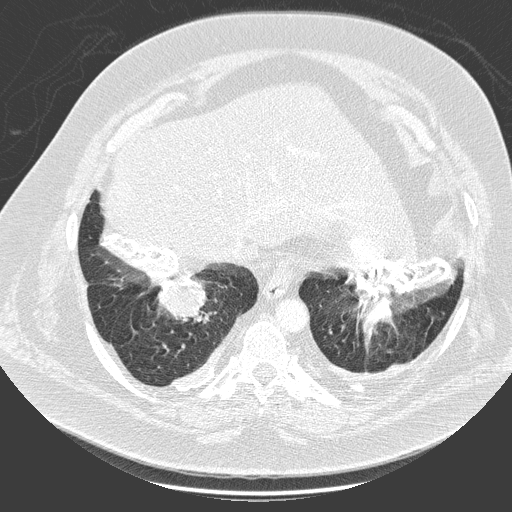
This is axial slice 50 of 280 (slice 1 is the lowest) of a chest CT; the image is 410 mm wide and the slice is 1.00 mm thick. Pulmonary nodule outlined by one of the four readers; box left=158, top=277, right=206, bottom=321 (that reader's outline on this slice); longest diameter on this slice 41.1 mm. Ratings by that reader, for the whole nodule: texture 5/5 (solid); margin 4/5; sphericity 5/5 (round); calcification non-central calcification; internal structure soft tissue; subtlety 5/5; malignancy likelihood 5/5. Scale key (1–5): texture non-solid→solid, margin indistinct→circumscribed, sphericity linear→round, subtlety extremely subtle→obvious, malignancy likelihood highly unlikely→highly suspicious of cancer. Box edges are in pixels from the top-left corner of the image.
Acquired at 140 kVp and reconstructed with the D kernel.